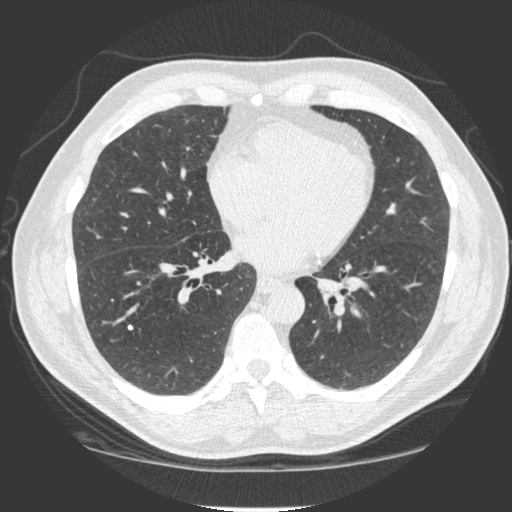
Axial chest CT slice 86 of 241 (counted from the lowest slice); tube voltage 120 kVp, convolution kernel STANDARD; slices 1.25 mm thick, image width 350 mm.
Pulmonary nodule, outlined by one of the four readers. Box on this slice left=128, top=325, right=133, bottom=330, that reader's outline on this slice; longest diameter on this slice 4.0 mm. Ratings by that reader, for the whole nodule: texture 5/5 (solid); margin 5/5 (circumscribed); sphericity 4/5; calcification solid calcification; internal structure soft tissue; subtlety 5/5; malignancy likelihood 1/5. Scale key (1–5): texture non-solid→solid, margin indistinct→circumscribed, sphericity linear→round, subtlety extremely subtle→obvious, malignancy likelihood highly unlikely→highly suspicious of cancer. Box edges are in pixels from the top-left corner of the image.